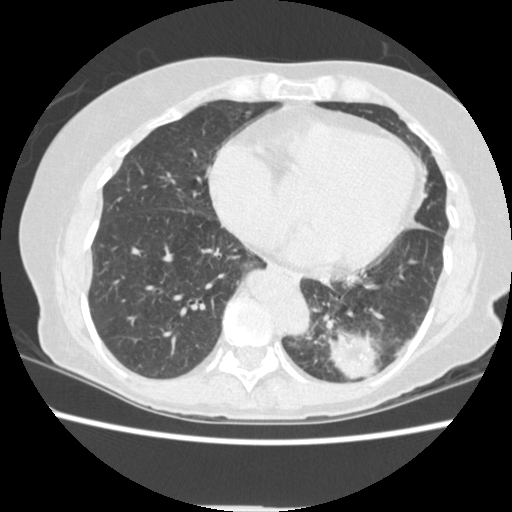
This is axial slice 115 of 362 (slice 1 is the lowest) of a chest CT; the image is 320 mm wide and the slice is 1.25 mm thick. Pulmonary nodule, outlined by one of the four readers. Box on this slice left=329, top=330, right=379, bottom=375, that reader's outline on this slice; longest diameter on this slice 33.8 mm. That reader's ratings, for the whole nodule: texture 5/5 (solid); margin 3/5; sphericity 4/5; calcification absent; internal structure soft tissue; subtlety 5/5; malignancy likelihood 4/5. Scale key (1–5): texture non-solid→solid, margin indistinct→circumscribed, sphericity linear→round, subtlety extremely subtle→obvious, malignancy likelihood highly unlikely→highly suspicious of cancer. Box edges are in pixels from the top-left corner of the image.
Acquired at 120 kVp and reconstructed with the STANDARD kernel.